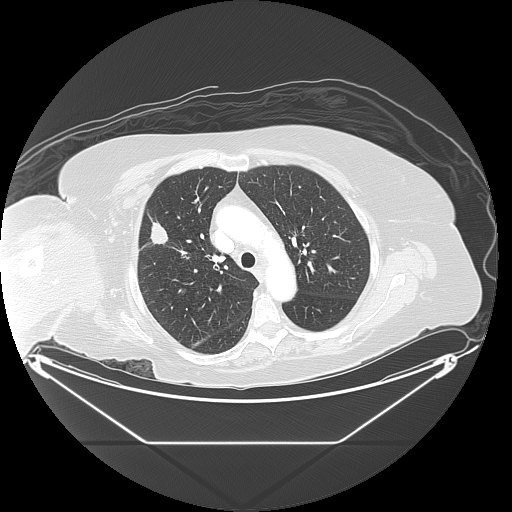
Axial slice 102 of 133 of a chest CT (slice 1 is the lowest), reconstructed with the LUNG kernel at 120 kVp; 2.50 mm slice thickness and 500 mm image width.
Pulmonary nodule at left=148, top=214, right=168, bottom=245 (box = the union of the readers' outlines on this slice), outlined by all four readers; the four outlines give a longest diameter on this slice between 23.6 and 34.1 mm. Ratings across the readers, for the whole nodule: texture from 4/5 to 5/5 (solid) across the four readers; margin from 4/5 to 5/5 (circumscribed) across the four readers; sphericity from 3/5 (ovoid) to 5/5 (round) across the four readers; calcification absent, all four readers agreeing; internal structure soft tissue from all four readers; subtlety 5/5, all four readers agreeing; malignancy likelihood from 4/5 to 5/5 across the four readers. Scale key (1–5): texture non-solid→solid, margin indistinct→circumscribed, sphericity linear→round, subtlety extremely subtle→obvious, malignancy likelihood highly unlikely→highly suspicious of cancer. Box edges are in pixels from the top-left corner of the image.